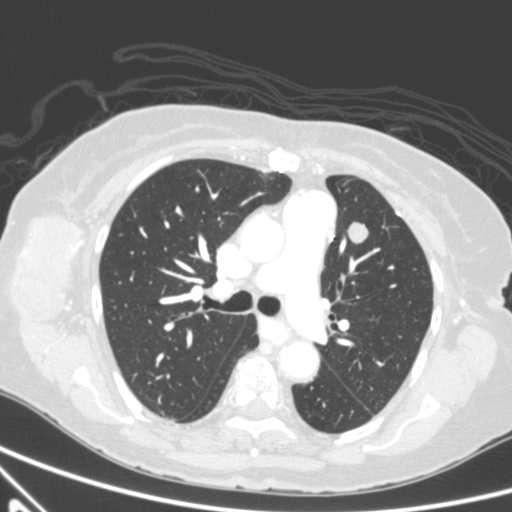
Axial chest CT slice 363 of 590 (counted from the lowest slice); tube voltage 120 kVp, convolution kernel B; slices 0.90 mm thick, image width 321 mm.
Pulmonary nodule, outlined by all four readers. Box on this slice left=347, top=222, right=369, bottom=244, the union of the readers' outlines on this slice; median longest diameter on this slice 14.5 mm (readers' outlines 14.1–14.9 mm). Ratings, median across the readers with their spread, for the whole nodule: texture 5/5 (solid), all four readers agreeing; median margin 4/5 (readers ranged 3/5 to 5/5 (circumscribed)); median sphericity 3.5/5 (readers ranged 3/5 (ovoid) to 4/5); calcification absent from all four readers; internal structure soft tissue, all four readers agreeing; median subtlety 5/5 (readers ranged 4–5); median malignancy likelihood 4/5 (readers ranged 3–5). Scale key (1–5): texture non-solid→solid, margin indistinct→circumscribed, sphericity linear→round, subtlety extremely subtle→obvious, malignancy likelihood highly unlikely→highly suspicious of cancer. Box edges are in pixels from the top-left corner of the image.